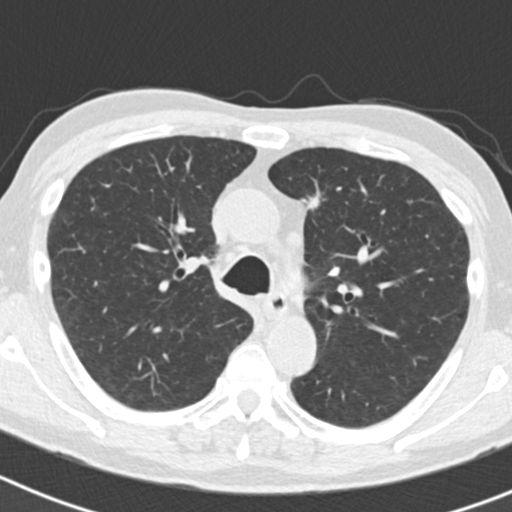
Chest CT, axial plane, 120 kVp, kernel B30f. Slice 131/186 from the bottom of the scan; thickness 2.00 mm; image width 300 mm.
Pulmonary nodule outlined by two of the four readers; box left=299, top=195, right=320, bottom=211 (the union of the readers' outlines on this slice); median longest diameter on this slice 10.8 mm (readers' outlines 9.1–12.5 mm). Median ratings and the readers' spread, for the whole nodule: median texture 4/5 (readers ranged 3/5 (part-solid) to 5/5 (solid)); margin 3/5 at the median of two readers, spread 2/5 to 4/5; sphericity 3/5 (ovoid) from both readers; calcification absent from both readers; internal structure soft tissue from both readers; subtlety 3.5/5 at the median of two readers, spread 3–4; median malignancy likelihood 3.5/5 (readers ranged 3–4). Scale key (1–5): texture non-solid→solid, margin indistinct→circumscribed, sphericity linear→round, subtlety extremely subtle→obvious, malignancy likelihood highly unlikely→highly suspicious of cancer. Box edges are in pixels from the top-left corner of the image.